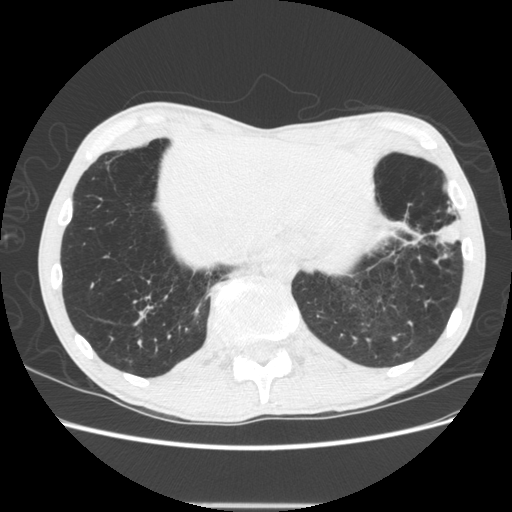
Axial chest CT slice 126 of 605 (counted from the lowest slice); tube voltage 120 kVp, convolution kernel STANDARD; slices 1.25 mm thick, image width 360 mm.
Pulmonary nodule, outlined by one of the four readers. Box on this slice left=436, top=219, right=460, bottom=244, that reader's outline on this slice; longest diameter on this slice 21.5 mm. That reader's ratings, for the whole nodule: texture 4/5; margin 4/5; sphericity 2/5; calcification absent; internal structure soft tissue; subtlety 5/5; malignancy likelihood 4/5. Scale key (1–5): texture non-solid→solid, margin indistinct→circumscribed, sphericity linear→round, subtlety extremely subtle→obvious, malignancy likelihood highly unlikely→highly suspicious of cancer. Box edges are in pixels from the top-left corner of the image.